Chest CT, axial plane, 120 kVp, kernel STANDARD. Slice 65/117 from the bottom of the scan; thickness 2.50 mm; image width 400 mm.
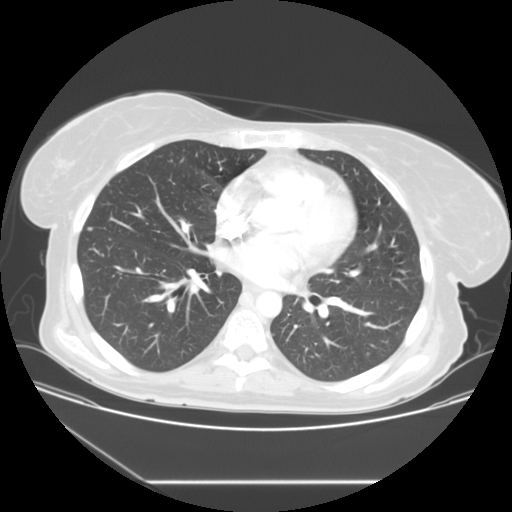
Pulmonary nodule at left=87, top=227, right=93, bottom=231 (box = the union of the readers' outlines on this slice), outlined by three of the four readers; median longest diameter on this slice 5.2 mm (readers' outlines 4.2–5.2 mm). Median ratings and the readers' spread, for the whole nodule: texture 5/5 (solid) from all three readers; median margin 5/5 (circumscribed) (readers ranged 4/5 to 5/5 (circumscribed)); sphericity 3/5 (ovoid) at the median of three readers, spread 3/5 (ovoid) to 5/5 (round); calcification absent from all three readers; internal structure soft tissue, all three readers agreeing; median subtlety 3/5 (readers ranged 2–4); malignancy likelihood 2/5 from all three readers. Scale key (1–5): texture non-solid→solid, margin indistinct→circumscribed, sphericity linear→round, subtlety extremely subtle→obvious, malignancy likelihood highly unlikely→highly suspicious of cancer. Box edges are in pixels from the top-left corner of the image.